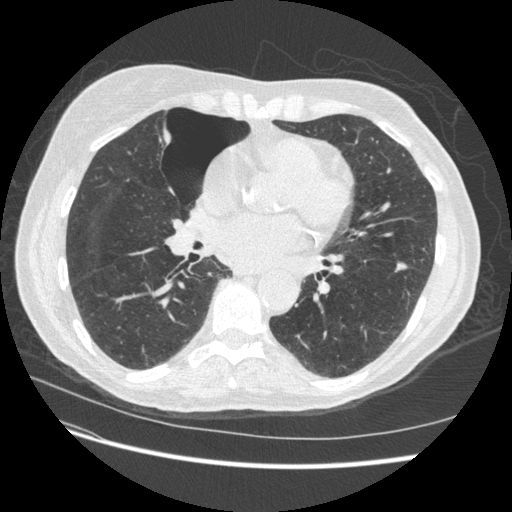
One axial slice (229 of 509, counting up from the lowest) of a chest CT acquired at 120 kVp with the STANDARD kernel; the image is 360 mm wide and the slice is 1.25 mm thick.
Pulmonary nodule, outlined by three of the four readers. Box on this slice left=394, top=262, right=408, bottom=273, the union of the readers' outlines on this slice; median longest diameter on this slice 10.1 mm (readers' outlines 8.2–10.7 mm). Median ratings and the readers' spread, for the whole nodule: median texture 5/5 (solid) (readers ranged 4/5 to 5/5 (solid)); margin 4/5 at the median of three readers, spread 3/5 to 5/5 (circumscribed); sphericity 3/5 (ovoid) at the median of three readers, spread 2/5 to 4/5; calcification absent, all three readers agreeing; internal structure soft tissue from all three readers; subtlety 4/5, all three readers agreeing; malignancy likelihood 3/5 at the median of three readers, spread 2–4. Scale key (1–5): texture non-solid→solid, margin indistinct→circumscribed, sphericity linear→round, subtlety extremely subtle→obvious, malignancy likelihood highly unlikely→highly suspicious of cancer. Box edges are in pixels from the top-left corner of the image.